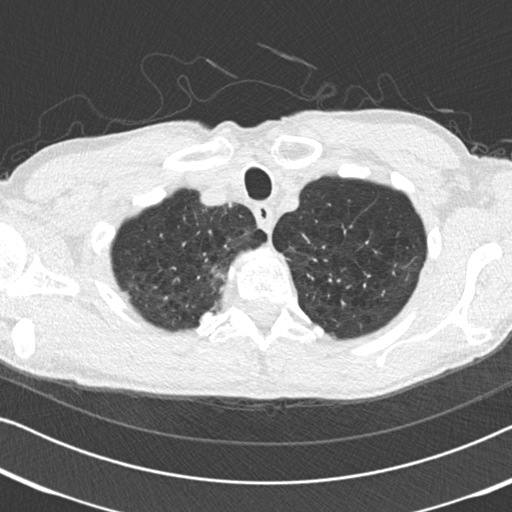
Axial chest CT slice 204 of 225 (counted from the lowest slice); tube voltage 120 kVp, convolution kernel B30f; slices 2.00 mm thick, image width 330 mm.
Pulmonary nodule, outlined by one of the four readers. Box on this slice left=199, top=312, right=213, bottom=323, that reader's outline on this slice; longest diameter on this slice 10.6 mm. Ratings by that reader, for the whole nodule: texture 5/5 (solid); margin 5/5 (circumscribed); sphericity 3/5 (ovoid); calcification solid calcification; internal structure soft tissue; subtlety 5/5; malignancy likelihood 1/5. Scale key (1–5): texture non-solid→solid, margin indistinct→circumscribed, sphericity linear→round, subtlety extremely subtle→obvious, malignancy likelihood highly unlikely→highly suspicious of cancer. Box edges are in pixels from the top-left corner of the image.